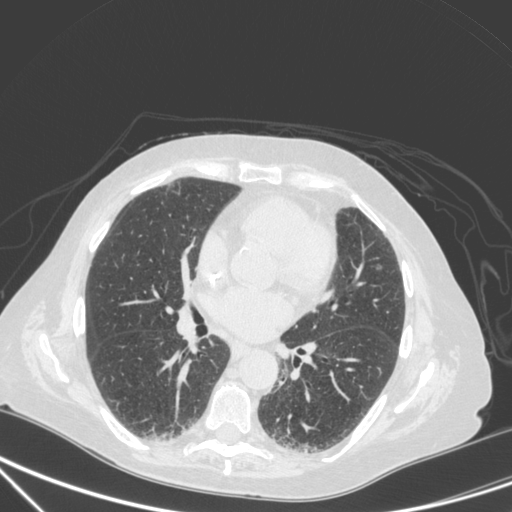
Axial slice 160 of 350 of a chest CT (slice 1 is the lowest), reconstructed with the C kernel at 120 kVp; 1.50 mm slice thickness and 371 mm image width.
Pulmonary nodule, outlined by all four readers, two of them on this slice. Box on this slice left=374, top=262, right=383, bottom=270, the union of the readers' outlines on this slice; longest diameter on this slice 5.2–6.9 mm across the two outlines. The readers' ratings, as ranges where they differ, for the whole nodule: texture from 4/5 to 5/5 (solid) across the four readers; margin from 4/5 to 5/5 (circumscribed) across the four readers; sphericity from 3/5 (ovoid) to 4/5 across the four readers; calcification absent from all four readers; internal structure soft tissue from all four readers; subtlety 5/5, all four readers agreeing; malignancy likelihood from 2/5 to 5/5 across the four readers. Scale key (1–5): texture non-solid→solid, margin indistinct→circumscribed, sphericity linear→round, subtlety extremely subtle→obvious, malignancy likelihood highly unlikely→highly suspicious of cancer. Box edges are in pixels from the top-left corner of the image.